One axial slice (244 of 463, counting up from the lowest) of a chest CT acquired at 120 kVp with the STANDARD kernel; the image is 300 mm wide and the slice is 1.25 mm thick.
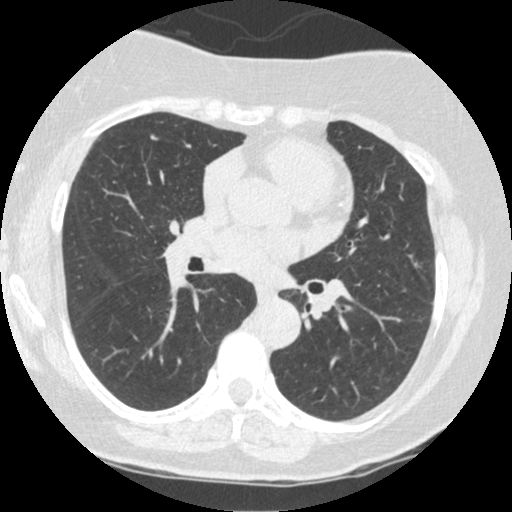
Pulmonary nodule at left=150, top=135, right=158, bottom=140 (box = the union of the readers' outlines on this slice), outlined by two of the four readers; median longest diameter on this slice 5.2 mm (readers' outlines 5.2 mm). Ratings, median across the readers with their spread, for the whole nodule: texture 5/5 (solid), both readers agreeing; margin 4/5 from both readers; sphericity 2.5/5 at the median of two readers, spread 2/5 to 3/5 (ovoid); calcification absent, both readers agreeing; internal structure soft tissue from both readers; median subtlety 3/5 (readers ranged 2–4); median malignancy likelihood 2.5/5 (readers ranged 2–3). Scale key (1–5): texture non-solid→solid, margin indistinct→circumscribed, sphericity linear→round, subtlety extremely subtle→obvious, malignancy likelihood highly unlikely→highly suspicious of cancer. Box edges are in pixels from the top-left corner of the image.